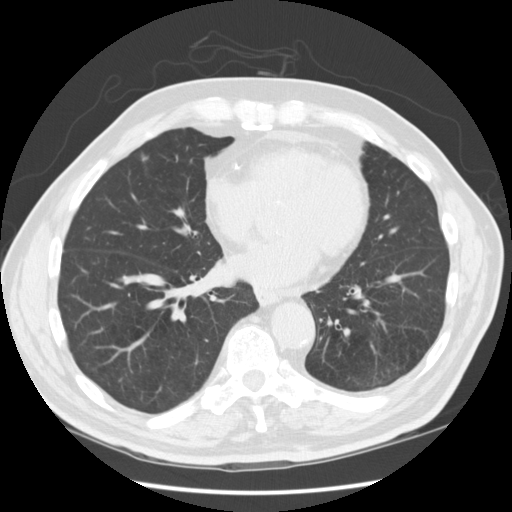
Axial chest CT slice 64 of 166 (counted from the lowest slice); tube voltage 120 kVp, convolution kernel STANDARD; slices 2.50 mm thick, image width 370 mm.
Pulmonary nodule, outlined by all four readers, one of them on this slice. Box on this slice left=141, top=154, right=149, bottom=160, the one reader's outline on this slice; longest diameter on this slice 6.8 mm. Median ratings and the readers' spread, for the whole nodule: texture 4/5 at the median of four readers, spread 1/5 (non-solid) to 5/5 (solid); median margin 3.5/5 (readers ranged 2/5 to 5/5 (circumscribed)); median sphericity 4/5 (readers ranged 4/5 to 5/5 (round)); calcification absent, all four readers agreeing; internal structure soft tissue, all four readers agreeing; median subtlety 4/5 (readers ranged 1–4); malignancy likelihood 2/5 from all four readers. Scale key (1–5): texture non-solid→solid, margin indistinct→circumscribed, sphericity linear→round, subtlety extremely subtle→obvious, malignancy likelihood highly unlikely→highly suspicious of cancer. Box edges are in pixels from the top-left corner of the image.